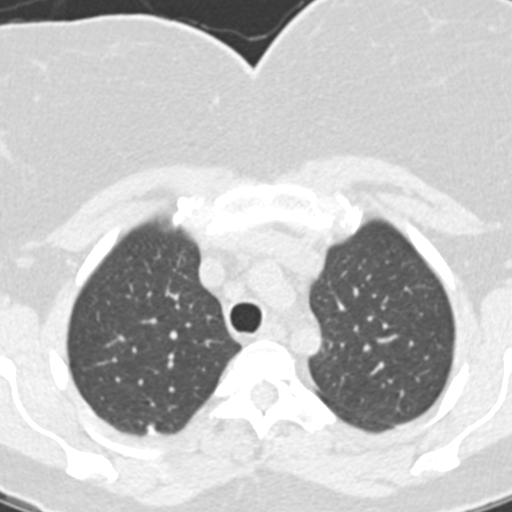
Chest CT, axial plane, 130 kVp, kernel B20s. Slice 156/331 from the bottom of the scan; thickness 1.25 mm; image width 254 mm.
Pulmonary nodule outlined by all four readers, two of them on this slice; box left=146, top=423, right=156, bottom=435 (the union of the readers' outlines on this slice); the two outlines give a longest diameter on this slice between 5.7 and 6.2 mm. Ratings across the readers, for the whole nodule: texture 5/5 (solid) from all four readers; margin 5/5 (circumscribed), all four readers agreeing; sphericity from 4/5 to 5/5 (round) across the four readers; calcification: solid calcification (three), central calcification (one); internal structure soft tissue, all four readers agreeing; subtlety 4–5/5 (the readers disagree); malignancy likelihood 1/5, all four readers agreeing. Scale key (1–5): texture non-solid→solid, margin indistinct→circumscribed, sphericity linear→round, subtlety extremely subtle→obvious, malignancy likelihood highly unlikely→highly suspicious of cancer. Box edges are in pixels from the top-left corner of the image.